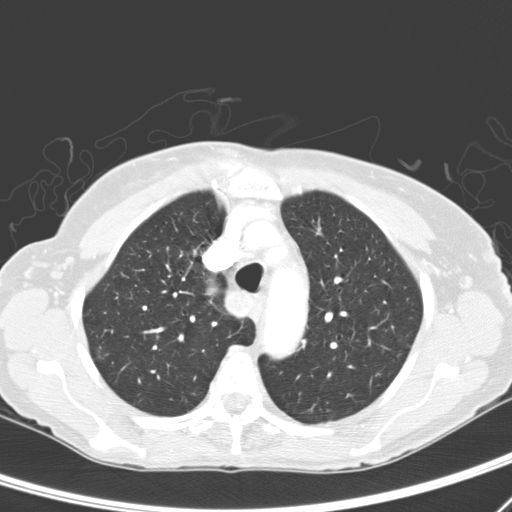
Slice 223/276 of a chest CT, counting up from the lowest; image width 316 mm, slice thickness 2.00 mm. Pulmonary nodule, outlined by two of the four readers, one of them on this slice. Box on this slice left=95, top=348, right=104, bottom=358, the one reader's outline on this slice; longest diameter on this slice 7.5 mm. The readers' ratings, as ranges where they differ, for the whole nodule: texture from 1/5 (non-solid) to 2/5 across the two readers; margin from 1/5 (indistinct) to 2/5 across the two readers; sphericity 4/5, both readers agreeing; calcification absent from both readers; internal structure soft tissue, both readers agreeing; subtlety rated between 3 and 4 out of 5 by the two readers; malignancy likelihood 3/5 from both readers. Scale key (1–5): texture non-solid→solid, margin indistinct→circumscribed, sphericity linear→round, subtlety extremely subtle→obvious, malignancy likelihood highly unlikely→highly suspicious of cancer. Box edges are in pixels from the top-left corner of the image.
Scan settings: 120 kVp, D reconstruction kernel.